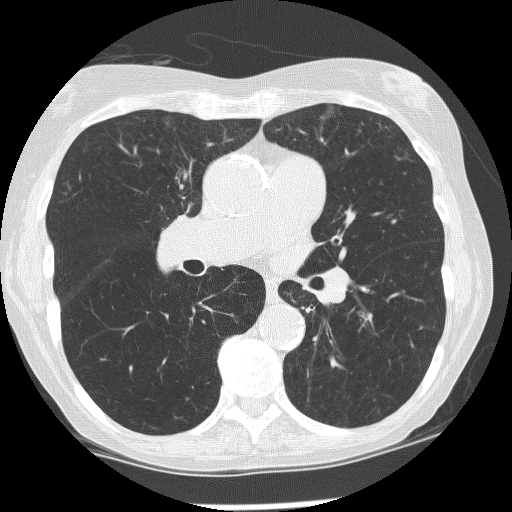
Axial slice 146 of 267 of a chest CT (slice 1 is the lowest), reconstructed with the BONE kernel at 120 kVp; 1.25 mm slice thickness and 305 mm image width.
This slice carries no reader outline of a nodule 3 mm or larger.